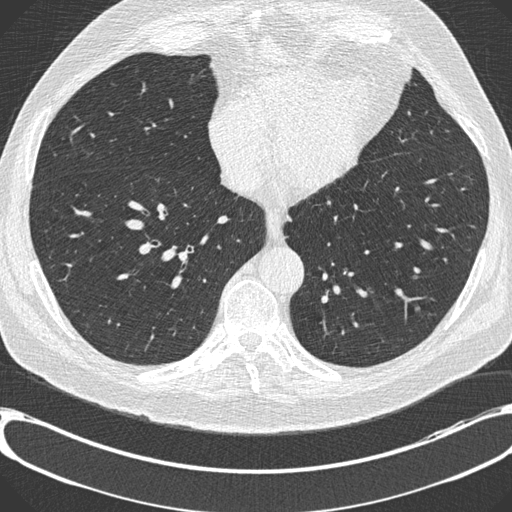
Axial slice 290 of 730 of a chest CT (slice 1 is the lowest), reconstructed with the B30f kernel at 120 kVp; 0.60 mm slice thickness and 374 mm image width.
Pulmonary nodule at left=415, top=307, right=420, bottom=311 (box = that reader's outline on this slice), outlined by one of the four readers; longest diameter on this slice 4.3 mm. That reader's ratings, for the whole nodule: texture 5/5 (solid); margin 5/5 (circumscribed); sphericity 5/5 (round); calcification absent; internal structure soft tissue; subtlety 3/5; malignancy likelihood 2/5. Scale key (1–5): texture non-solid→solid, margin indistinct→circumscribed, sphericity linear→round, subtlety extremely subtle→obvious, malignancy likelihood highly unlikely→highly suspicious of cancer. Box edges are in pixels from the top-left corner of the image.